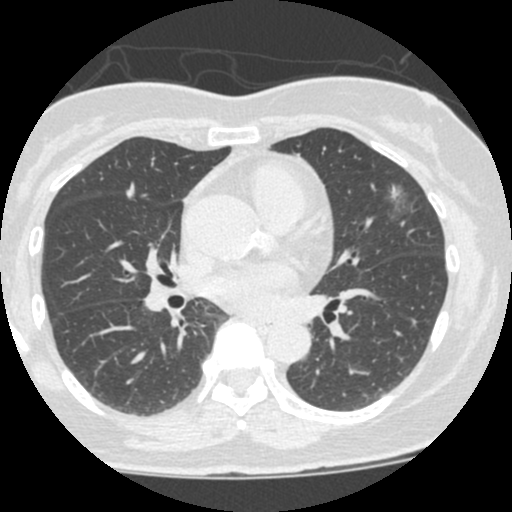
Axial chest CT slice 277 of 490 (counted from the lowest slice); tube voltage 120 kVp, convolution kernel STANDARD; slices 1.25 mm thick, image width 280 mm.
Pulmonary nodule outlined by two of the four readers; box left=383, top=183, right=410, bottom=224 (the union of the readers' outlines on this slice); the two outlines give a longest diameter on this slice between 20.8 and 22.8 mm. Ratings across the readers, for the whole nodule: texture 1/5 (non-solid), both readers agreeing; margin from 1/5 (indistinct) to 2/5 across the two readers; sphericity from 2/5 to 5/5 (round) across the two readers; calcification absent from both readers; internal structure soft tissue from both readers; subtlety 1–5/5 (the readers disagree); malignancy likelihood 2–3/5 (the readers disagree). Scale key (1–5): texture non-solid→solid, margin indistinct→circumscribed, sphericity linear→round, subtlety extremely subtle→obvious, malignancy likelihood highly unlikely→highly suspicious of cancer. Box edges are in pixels from the top-left corner of the image.